Axial chest CT slice 57 of 116 (counted from the lowest slice); tube voltage 135 kVp, convolution kernel FC01; slices 3.00 mm thick, image width 366 mm.
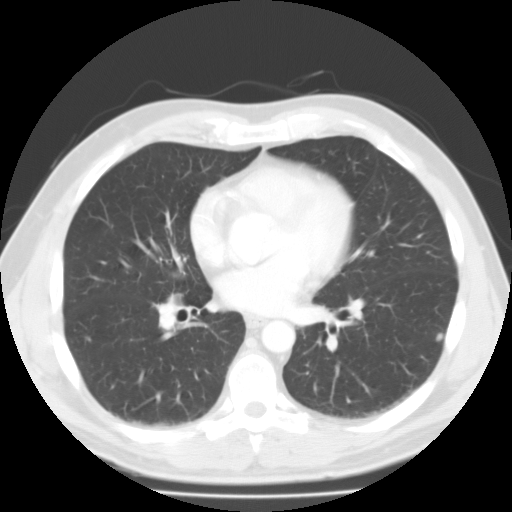
Pulmonary nodule at left=436, top=333, right=445, bottom=343 (box = the union of the readers' outlines on this slice), outlined by two of the four readers; longest diameter on this slice 6.6–8.7 mm across the two outlines. Ratings across the readers, for the whole nodule: texture from 2/5 to 4/5 across the two readers; margin 3/5, both readers agreeing; sphericity 3/5 (ovoid) from both readers; calcification absent, both readers agreeing; internal structure soft tissue, both readers agreeing; subtlety rated between 3 and 4 out of 5 by the two readers; malignancy likelihood 3/5, both readers agreeing. Scale key (1–5): texture non-solid→solid, margin indistinct→circumscribed, sphericity linear→round, subtlety extremely subtle→obvious, malignancy likelihood highly unlikely→highly suspicious of cancer. Box edges are in pixels from the top-left corner of the image.